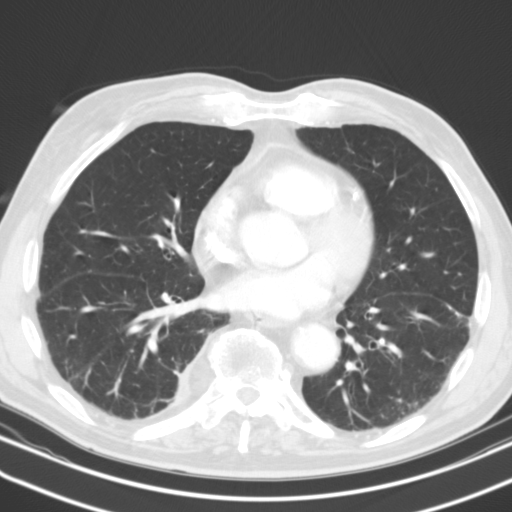
One axial slice (61 of 127, counting up from the lowest) of a chest CT acquired at 130 kVp with the B31s kernel; the image is 342 mm wide and the slice is 3.00 mm thick.
Pulmonary nodule at left=174, top=374, right=185, bottom=402 (box = the one reader's outline on this slice), outlined by two of the four readers, one of them on this slice; longest diameter on this slice 20.1 mm. Ratings across the readers, for the whole nodule: texture 5/5 (solid), both readers agreeing; margin 4/5 from both readers; sphericity from 2/5 to 3/5 (ovoid) across the two readers; calcification absent, both readers agreeing; internal structure soft tissue from both readers; subtlety 5/5, both readers agreeing; malignancy likelihood 2–3/5 (the readers disagree). Scale key (1–5): texture non-solid→solid, margin indistinct→circumscribed, sphericity linear→round, subtlety extremely subtle→obvious, malignancy likelihood highly unlikely→highly suspicious of cancer. Box edges are in pixels from the top-left corner of the image.